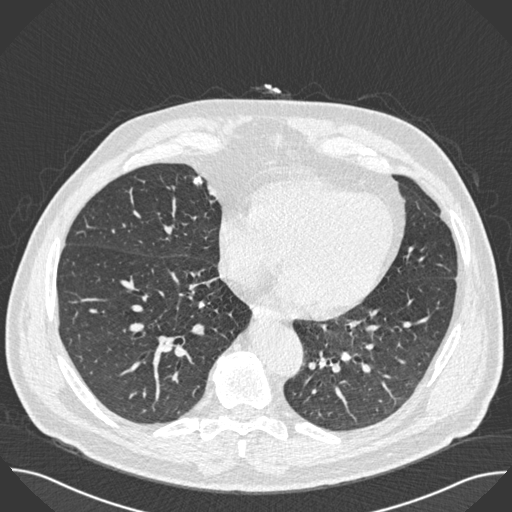
One axial slice (221 of 493, counting up from the lowest) of a chest CT acquired at 120 kVp with the B30f kernel; the image is 390 mm wide and the slice is 0.75 mm thick.
Pulmonary nodule at left=192, top=176, right=202, bottom=185 (box = the union of the readers' outlines on this slice), outlined by all four readers; longest diameter on this slice 7.3 mm on average over the four outlines (6.6–8.0 mm). The readers' prevailing ratings and who disagreed, for the whole nodule: texture 5/5 (solid), all four readers agreeing; margin 5/5 (circumscribed), all four readers agreeing; sphericity 4/5 by three of four readers; the rest gave 3/5 (ovoid) (one); calcification solid calcification by three of four readers, central calcification (one); internal structure soft tissue, all four readers agreeing; subtlety split among the readers: 4/5 (two), 5/5 (two); malignancy likelihood 1/5, all four readers agreeing. Scale key (1–5): texture non-solid→solid, margin indistinct→circumscribed, sphericity linear→round, subtlety extremely subtle→obvious, malignancy likelihood highly unlikely→highly suspicious of cancer. Box edges are in pixels from the top-left corner of the image.